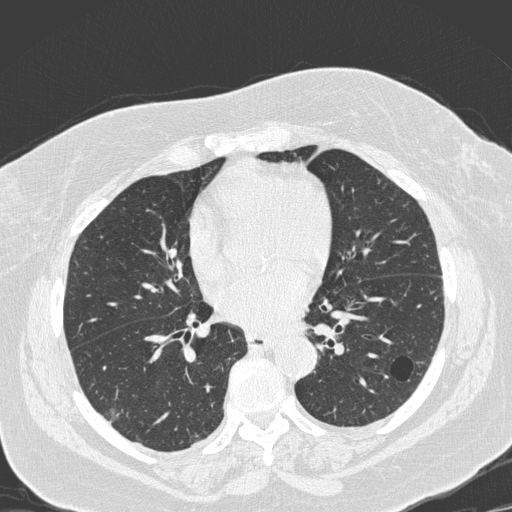
This is axial slice 106 of 280 (slice 1 is the lowest) of a chest CT; the image is 341 mm wide and the slice is 1.00 mm thick. Two pulmonary nodules are outlined on this slice; from the image's left to its right: (1) Pulmonary nodule at left=105, top=407, right=119, bottom=422 (box = the union of the readers' outlines on this slice), outlined by two of the four readers; median longest diameter on this slice 9.7 mm (readers' outlines 9.1–10.3 mm). Ratings, median across the readers with their spread, for the whole nodule: texture 1/5 (non-solid) from both readers; margin 2/5, both readers agreeing; median sphericity 4/5 (readers ranged 3/5 (ovoid) to 5/5 (round)); calcification absent, both readers agreeing; internal structure soft tissue from both readers; median subtlety 2.5/5 (readers ranged 1–4); malignancy likelihood 2.5/5 at the median of two readers, spread 2–3. (2) Pulmonary nodule, outlined by two of the four readers. Box on this slice left=169, top=248, right=177, bottom=258, the union of the readers' outlines on this slice; median longest diameter on this slice 6.3 mm (readers' outlines 5.4–7.2 mm). Median ratings and the readers' spread, for the whole nodule: texture 5/5 (solid) from both readers; margin 5/5 (circumscribed), both readers agreeing; median sphericity 4.5/5 (readers ranged 4/5 to 5/5 (round)); calcification absent from both readers; internal structure soft tissue, both readers agreeing; subtlety 3/5, both readers agreeing; malignancy likelihood 2.5/5 at the median of two readers, spread 2–3. Scale key (1–5): texture non-solid→solid, margin indistinct→circumscribed, sphericity linear→round, subtlety extremely subtle→obvious, malignancy likelihood highly unlikely→highly suspicious of cancer. Box edges are in pixels from the top-left corner of the image.
Tube voltage 120 kVp; convolution kernel D.